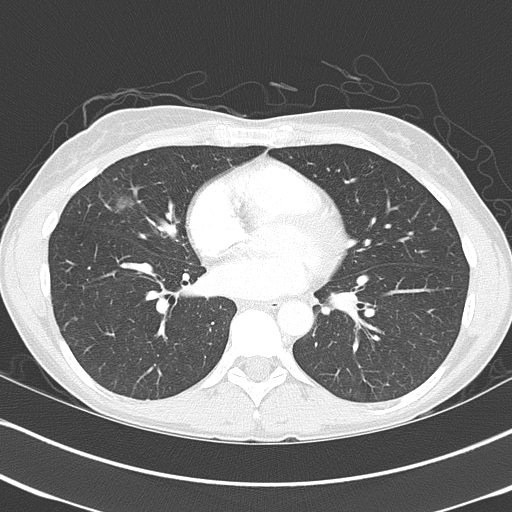
This is axial slice 191 of 368 (slice 1 is the lowest) of a chest CT; the image is 319 mm wide and the slice is 2.00 mm thick. Pulmonary nodule at left=115, top=196, right=134, bottom=213 (box = the union of the readers' outlines on this slice), outlined by all four readers, three of them on this slice; median longest diameter on this slice 12.0 mm (readers' outlines 10.7–12.6 mm). Median ratings and the readers' spread, for the whole nodule: texture 5/5 (solid) from all four readers; margin 4/5 at the median of four readers, spread 2/5 to 5/5 (circumscribed); sphericity 3/5 (ovoid) at the median of four readers, spread 2/5 to 3/5 (ovoid); calcification split among the readers: laminated calcification (one), absent (one), popcorn calcification (one), non-central calcification (one); internal structure soft tissue from all four readers; subtlety 5/5 from all four readers; median malignancy likelihood 3/5 (readers ranged 1–5). Scale key (1–5): texture non-solid→solid, margin indistinct→circumscribed, sphericity linear→round, subtlety extremely subtle→obvious, malignancy likelihood highly unlikely→highly suspicious of cancer. Box edges are in pixels from the top-left corner of the image.
Tube voltage 120 kVp; convolution kernel B70f.